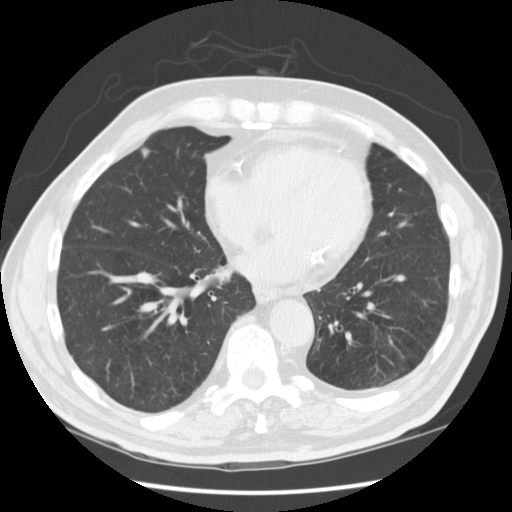
Chest CT, axial plane, 120 kVp, kernel STANDARD. Slice 62/166 from the bottom of the scan; thickness 2.50 mm; image width 370 mm.
Pulmonary nodule outlined by all four readers; box left=141, top=147, right=150, bottom=160 (the union of the readers' outlines on this slice); the four outlines give a longest diameter on this slice between 6.7 and 9.8 mm. The readers' ratings, as ranges where they differ, for the whole nodule: texture from 1/5 (non-solid) to 5/5 (solid) across the four readers; margin from 2/5 to 5/5 (circumscribed) across the four readers; sphericity from 4/5 to 5/5 (round) across the four readers; calcification absent, all four readers agreeing; internal structure soft tissue, all four readers agreeing; subtlety 1–4/5 (the readers disagree); malignancy likelihood 2/5 from all four readers. Scale key (1–5): texture non-solid→solid, margin indistinct→circumscribed, sphericity linear→round, subtlety extremely subtle→obvious, malignancy likelihood highly unlikely→highly suspicious of cancer. Box edges are in pixels from the top-left corner of the image.